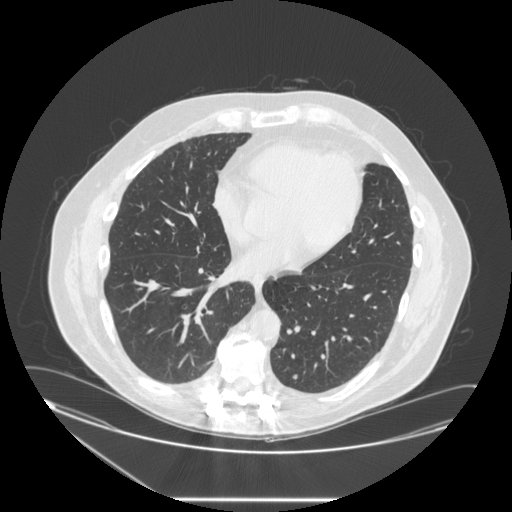
Axial chest CT slice 91 of 237 (counted from the lowest slice); 1.25 mm thick, image width 446 mm. Pulmonary nodule at left=292, top=374, right=298, bottom=380 (box = the union of the readers' outlines on this slice), outlined by two of the four readers; median longest diameter on this slice 5.7 mm (readers' outlines 5.6–5.8 mm). Median ratings and the readers' spread, for the whole nodule: texture 4.5/5 at the median of two readers, spread 4/5 to 5/5 (solid); median margin 3.5/5 (readers ranged 3/5 to 4/5); median sphericity 4.5/5 (readers ranged 4/5 to 5/5 (round)); calcification absent, both readers agreeing; internal structure soft tissue, both readers agreeing; subtlety 1/5 from both readers; malignancy likelihood 3/5 from both readers. Scale key (1–5): texture non-solid→solid, margin indistinct→circumscribed, sphericity linear→round, subtlety extremely subtle→obvious, malignancy likelihood highly unlikely→highly suspicious of cancer. Box edges are in pixels from the top-left corner of the image.
Scan settings: 120 kVp, STANDARD reconstruction kernel.